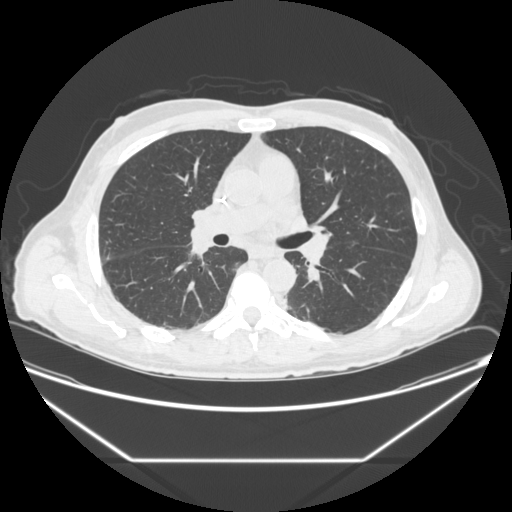
One axial slice (128 of 251, counting up from the lowest) of a chest CT acquired at 120 kVp with the STANDARD kernel; the image is 414 mm wide and the slice is 1.25 mm thick.
Pulmonary nodule, outlined by two of the four readers. Box on this slice left=107, top=257, right=111, bottom=260, the union of the readers' outlines on this slice; longest diameter on this slice 2.9 mm on average over the two outlines (2.9 mm). Ratings, by the readers' most common answer with dissent counted, for the whole nodule: texture split among the readers: 4/5 (one), 5/5 (solid) (one); margin split among the readers: 2/5 (one), 4/5 (one); sphericity 3/5 (ovoid) from both readers; calcification absent, both readers agreeing; internal structure soft tissue, both readers agreeing; subtlety split among the readers: 3/5 (one), 4/5 (one); malignancy likelihood 3/5, both readers agreeing. Scale key (1–5): texture non-solid→solid, margin indistinct→circumscribed, sphericity linear→round, subtlety extremely subtle→obvious, malignancy likelihood highly unlikely→highly suspicious of cancer. Box edges are in pixels from the top-left corner of the image.